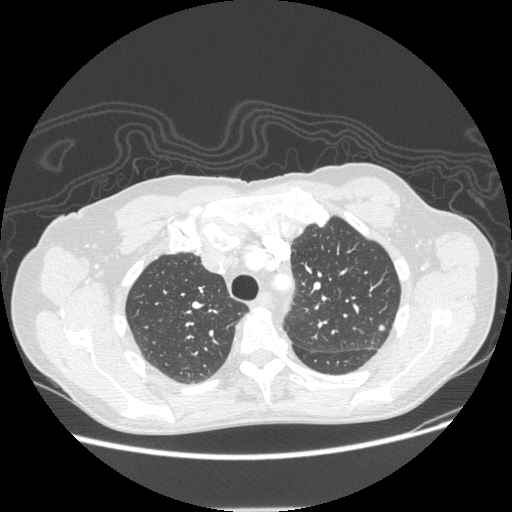
Axial chest CT slice 170 of 232 (counted from the lowest slice); tube voltage 120 kVp, convolution kernel STANDARD; slices 1.25 mm thick, image width 380 mm.
Pulmonary nodule at left=378, top=324, right=386, bottom=332 (box = the union of the readers' outlines on this slice), outlined by three of the four readers; longest diameter on this slice 5.4–6.6 mm across the three outlines. The readers' ratings, as ranges where they differ, for the whole nodule: texture from 4/5 to 5/5 (solid) across the three readers; margin from 4/5 to 5/5 (circumscribed) across the three readers; sphericity from 4/5 to 5/5 (round) across the three readers; calcification absent, all three readers agreeing; internal structure soft tissue, all three readers agreeing; subtlety rated between 2 and 4 out of 5 by the three readers; malignancy likelihood 3/5, all three readers agreeing. Scale key (1–5): texture non-solid→solid, margin indistinct→circumscribed, sphericity linear→round, subtlety extremely subtle→obvious, malignancy likelihood highly unlikely→highly suspicious of cancer. Box edges are in pixels from the top-left corner of the image.